One axial slice (217 of 529, counting up from the lowest) of a chest CT acquired at 120 kVp with the B30f kernel; the image is 360 mm wide and the slice is 0.75 mm thick.
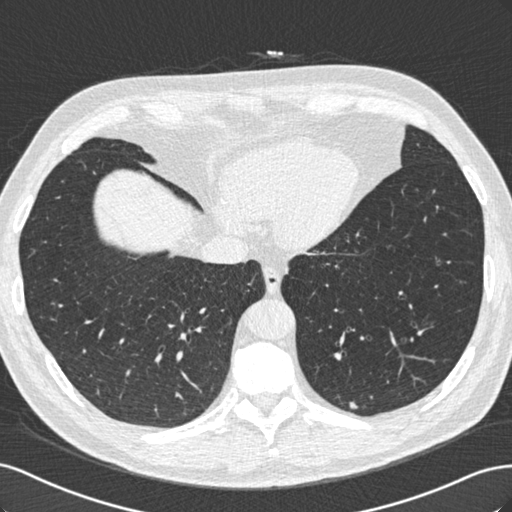
Two pulmonary nodules on this slice, listed from the image's left to its right. (1) Pulmonary nodule at left=350, top=403, right=357, bottom=408 (box = that reader's outline on this slice), outlined by one of the four readers; longest diameter on this slice 6.0 mm. That reader's ratings, for the whole nodule: texture 4/5; margin 4/5; sphericity 3/5 (ovoid); calcification absent; internal structure soft tissue; subtlety 5/5; malignancy likelihood 3/5. (2) Pulmonary nodule at left=349, top=402, right=358, bottom=409 (box = that reader's outline on this slice), outlined by one of the four readers; longest diameter on this slice 7.2 mm. That reader's ratings, for the whole nodule: texture 5/5 (solid); margin 4/5; sphericity 3/5 (ovoid); calcification absent; internal structure soft tissue; subtlety 3/5; malignancy likelihood 3/5. Scale key (1–5): texture non-solid→solid, margin indistinct→circumscribed, sphericity linear→round, subtlety extremely subtle→obvious, malignancy likelihood highly unlikely→highly suspicious of cancer. Box edges are in pixels from the top-left corner of the image.